Chest CT, axial plane, 120 kVp, kernel B. Slice 116/280 from the bottom of the scan; thickness 2.00 mm; image width 346 mm.
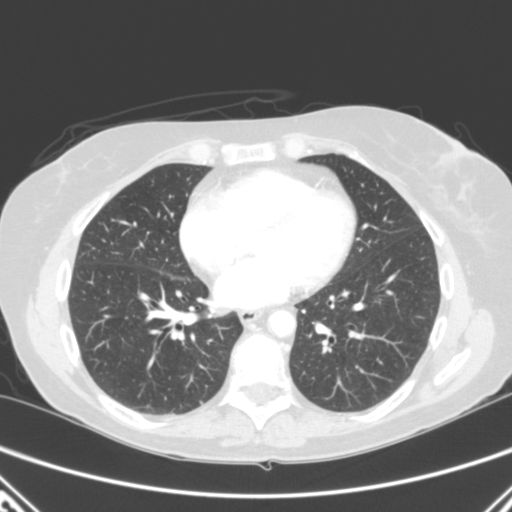
No nodule of 3 mm or larger was outlined by any of the four readers on this slice.